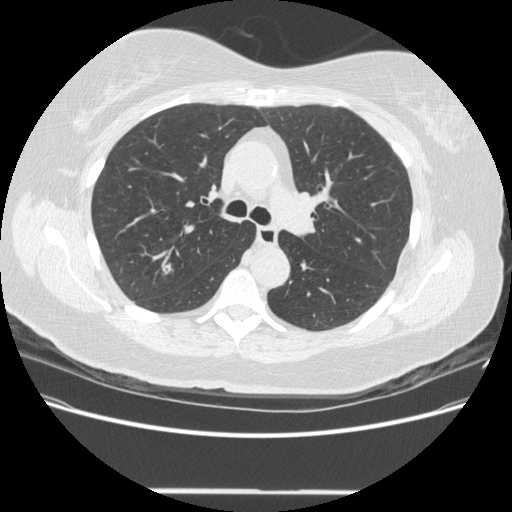
This is axial slice 306 of 481 (slice 1 is the lowest) of a chest CT; the image is 380 mm wide and the slice is 1.25 mm thick. Pulmonary nodule, outlined by three of the four readers. Box on this slice left=162, top=263, right=173, bottom=275, the union of the readers' outlines on this slice; median longest diameter on this slice 9.1 mm (readers' outlines 7.3–11.1 mm). Ratings, median across the readers with their spread, for the whole nodule: texture 4/5, all three readers agreeing; margin 4/5 at the median of three readers, spread 3/5 to 4/5; median sphericity 3/5 (ovoid) (readers ranged 3/5 (ovoid) to 4/5); calcification absent from all three readers; internal structure soft tissue, all three readers agreeing; subtlety 4/5 at the median of three readers, spread 4–5; median malignancy likelihood 5/5 (readers ranged 4–5). Scale key (1–5): texture non-solid→solid, margin indistinct→circumscribed, sphericity linear→round, subtlety extremely subtle→obvious, malignancy likelihood highly unlikely→highly suspicious of cancer. Box edges are in pixels from the top-left corner of the image.
Tube voltage 120 kVp; convolution kernel STANDARD.